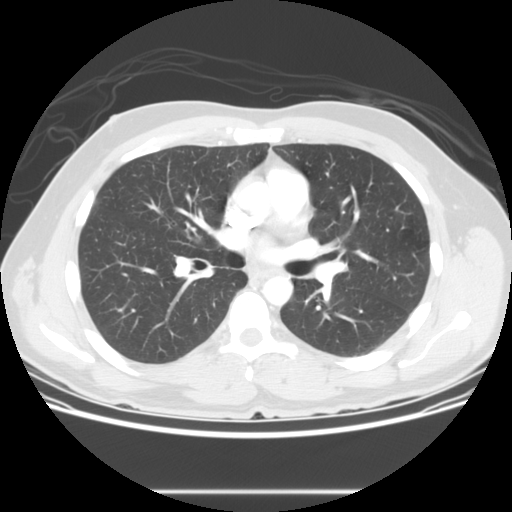
This is axial slice 60 of 119 (slice 1 is the lowest) of a chest CT; the image is 380 mm wide and the slice is 2.50 mm thick. This slice carries no reader outline of a nodule 3 mm or larger.
Scan settings: 120 kVp, STANDARD reconstruction kernel.